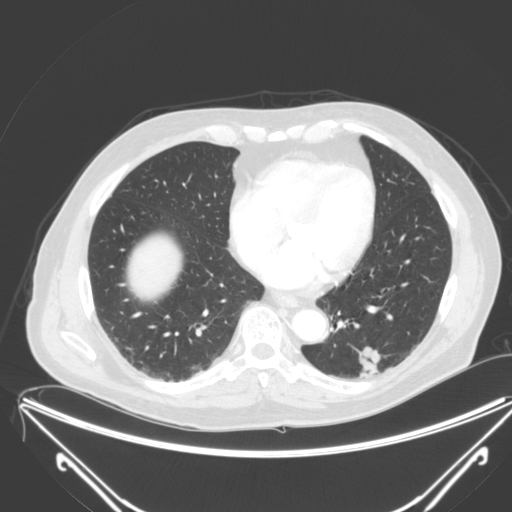
Axial chest CT slice 83 of 250 (counted from the lowest slice); tube voltage 120 kVp, convolution kernel B; slices 2.00 mm thick, image width 427 mm.
Pulmonary nodule outlined by all four readers; box left=357, top=346, right=380, bottom=379 (the union of the readers' outlines on this slice); longest diameter on this slice 27.4 mm on average over the four outlines (25.9–28.7 mm). The readers' prevailing ratings and who disagreed, for the whole nodule: texture split among the readers: 4/5 (two), 5/5 (solid) (two); margin 3/5 by two of four readers; the rest gave 2/5 (one), 4/5 (one); most readers (three of four) put sphericity at 3/5 (ovoid), others 5/5 (round) (one); calcification absent from all four readers; internal structure soft tissue, all four readers agreeing; subtlety 5/5 from all four readers; malignancy likelihood 3/5 by two of four readers; the rest gave 4/5 (one), 5/5 (one). Scale key (1–5): texture non-solid→solid, margin indistinct→circumscribed, sphericity linear→round, subtlety extremely subtle→obvious, malignancy likelihood highly unlikely→highly suspicious of cancer. Box edges are in pixels from the top-left corner of the image.